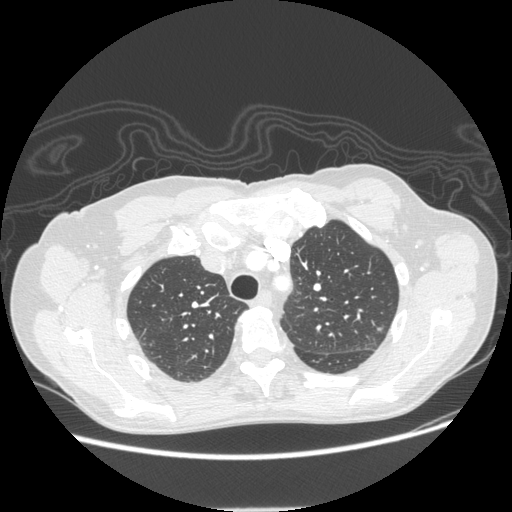
This is axial slice 172 of 232 (slice 1 is the lowest) of a chest CT; the image is 380 mm wide and the slice is 1.25 mm thick. Pulmonary nodule at left=376, top=326, right=383, bottom=332 (box = the union of the readers' outlines on this slice), outlined by three of the four readers; median longest diameter on this slice 4.8 mm (readers' outlines 3.1–5.7 mm). Ratings, median across the readers with their spread, for the whole nodule: median texture 5/5 (solid) (readers ranged 4/5 to 5/5 (solid)); median margin 4/5 (readers ranged 4/5 to 5/5 (circumscribed)); median sphericity 5/5 (round) (readers ranged 4/5 to 5/5 (round)); calcification absent, all three readers agreeing; internal structure soft tissue from all three readers; median subtlety 3/5 (readers ranged 2–4); malignancy likelihood 3/5, all three readers agreeing. Scale key (1–5): texture non-solid→solid, margin indistinct→circumscribed, sphericity linear→round, subtlety extremely subtle→obvious, malignancy likelihood highly unlikely→highly suspicious of cancer. Box edges are in pixels from the top-left corner of the image.
Tube voltage 120 kVp; convolution kernel STANDARD.